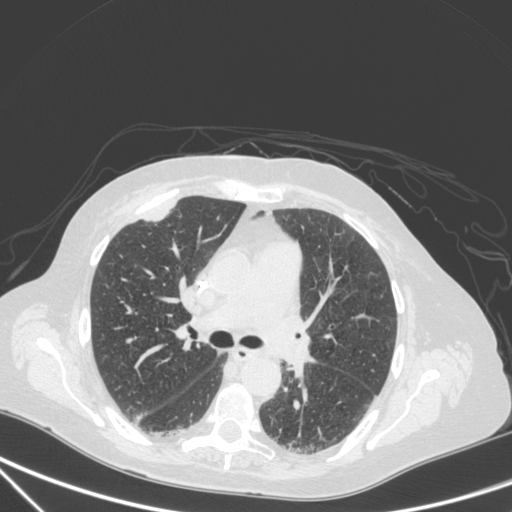
Axial slice 201 of 350 of a chest CT (slice 1 is the lowest), reconstructed with the C kernel at 120 kVp; 1.50 mm slice thickness and 371 mm image width.
Pulmonary nodule at left=145, top=207, right=173, bottom=221 (box = that reader's outline on this slice), outlined by one of the four readers; longest diameter on this slice 22.7 mm. That reader's ratings, for the whole nodule: texture 5/5 (solid); margin 4/5; sphericity 2/5; calcification absent; internal structure soft tissue; subtlety 5/5; malignancy likelihood 4/5. Scale key (1–5): texture non-solid→solid, margin indistinct→circumscribed, sphericity linear→round, subtlety extremely subtle→obvious, malignancy likelihood highly unlikely→highly suspicious of cancer. Box edges are in pixels from the top-left corner of the image.